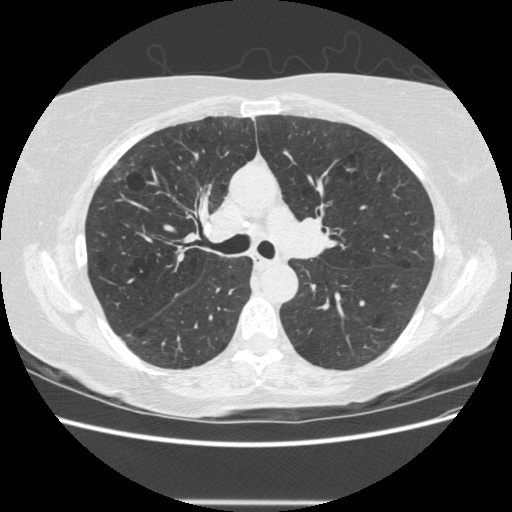
Axial chest CT slice 336 of 513 (counted from the lowest slice); 1.25 mm thick, image width 360 mm. The readers outlined no nodule of 3 mm or more on this slice.
Tube voltage 120 kVp; convolution kernel STANDARD.